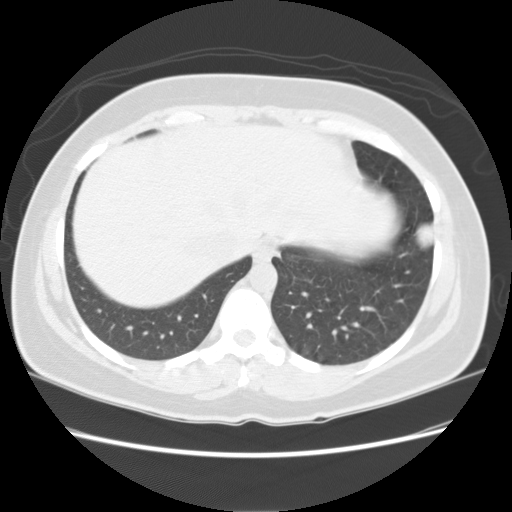
Chest CT, axial plane, 120 kVp, kernel STANDARD. Slice 47/127 from the bottom of the scan; thickness 2.50 mm; image width 360 mm.
Pulmonary nodule outlined by all four readers; box left=415, top=222, right=434, bottom=251 (the union of the readers' outlines on this slice); median longest diameter on this slice 19.5 mm (readers' outlines 18.0–21.2 mm). Median ratings and the readers' spread, for the whole nodule: texture 5/5 (solid), all four readers agreeing; margin 5/5 (circumscribed) at the median of four readers, spread 4/5 to 5/5 (circumscribed); sphericity 3/5 (ovoid) at the median of four readers, spread 3/5 (ovoid) to 5/5 (round); calcification absent, all four readers agreeing; internal structure soft tissue from all four readers; subtlety 5/5 from all four readers; malignancy likelihood 4.5/5 at the median of four readers, spread 3–5. Scale key (1–5): texture non-solid→solid, margin indistinct→circumscribed, sphericity linear→round, subtlety extremely subtle→obvious, malignancy likelihood highly unlikely→highly suspicious of cancer. Box edges are in pixels from the top-left corner of the image.